Axial slice 94 of 133 of a chest CT (slice 1 is the lowest), reconstructed with the STANDARD kernel at 120 kVp; 2.50 mm slice thickness and 360 mm image width.
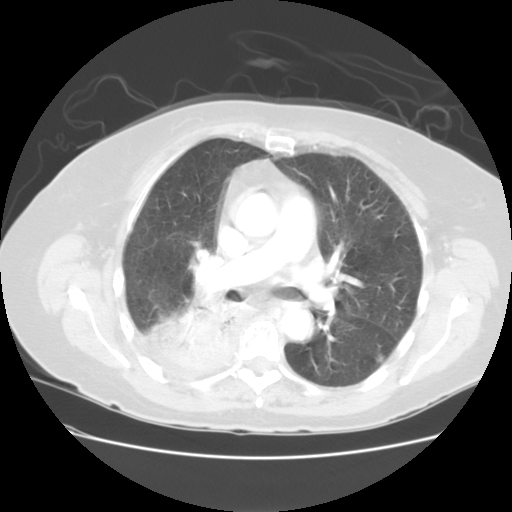
Pulmonary nodule, outlined by all four readers. Box on this slice left=374, top=353, right=384, bottom=363, the union of the readers' outlines on this slice; median longest diameter on this slice 7.5 mm (readers' outlines 3.8–8.6 mm). Ratings, median across the readers with their spread, for the whole nodule: texture 5/5 (solid), all four readers agreeing; margin 4.5/5 at the median of four readers, spread 3/5 to 5/5 (circumscribed); median sphericity 4.5/5 (readers ranged 3/5 (ovoid) to 5/5 (round)); calcification absent from all four readers; internal structure soft tissue from all four readers; subtlety 4/5 at the median of four readers, spread 4–5; malignancy likelihood 3/5 at the median of four readers, spread 2–3. Scale key (1–5): texture non-solid→solid, margin indistinct→circumscribed, sphericity linear→round, subtlety extremely subtle→obvious, malignancy likelihood highly unlikely→highly suspicious of cancer. Box edges are in pixels from the top-left corner of the image.